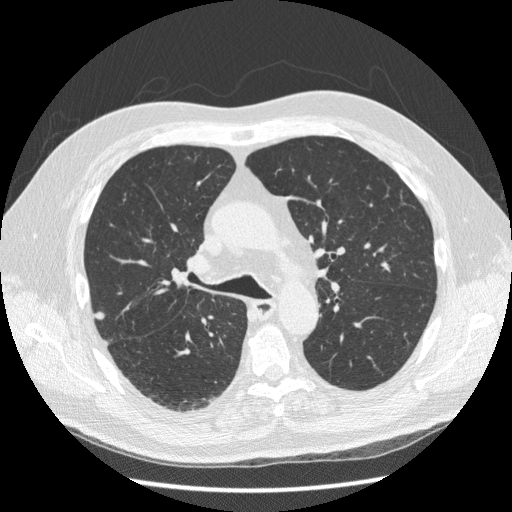
One axial slice (128 of 216, counting up from the lowest) of a chest CT acquired at 120 kVp with the STANDARD kernel; the image is 360 mm wide and the slice is 1.25 mm thick.
Pulmonary nodule outlined by three of the four readers; box left=94, top=312, right=105, bottom=320 (the union of the readers' outlines on this slice); longest diameter on this slice 8.0–8.2 mm across the three outlines. The readers' ratings, as ranges where they differ, for the whole nodule: texture 5/5 (solid), all three readers agreeing; margin from 4/5 to 5/5 (circumscribed) across the three readers; sphericity from 4/5 to 5/5 (round) across the three readers; calcification absent, all three readers agreeing; internal structure: soft tissue (two), adipose tissue (one); subtlety from 4/5 to 5/5 across the three readers; malignancy likelihood rated between 2 and 4 out of 5 by the three readers. Scale key (1–5): texture non-solid→solid, margin indistinct→circumscribed, sphericity linear→round, subtlety extremely subtle→obvious, malignancy likelihood highly unlikely→highly suspicious of cancer. Box edges are in pixels from the top-left corner of the image.